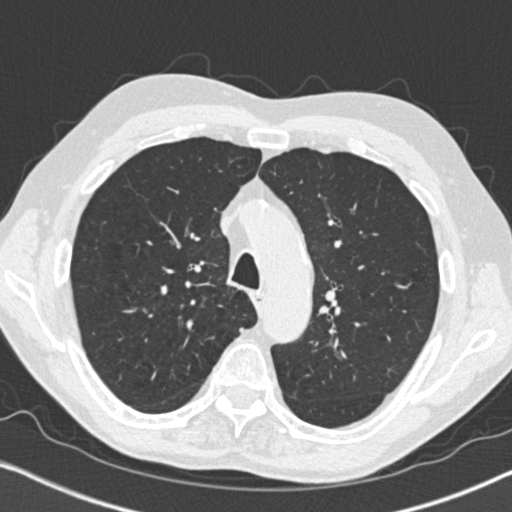
Chest CT, axial plane, 120 kVp, kernel B31f. Slice 554/764 from the bottom of the scan; thickness 1.00 mm; image width 331 mm.
The readers outlined no nodule of 3 mm or more on this slice.